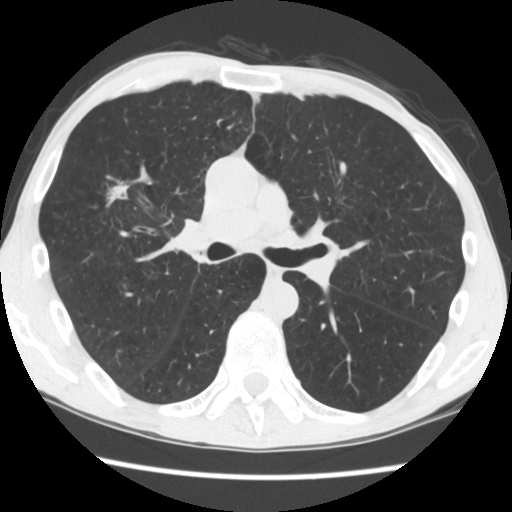
Slice 104/181 of a chest CT, counting up from the lowest; image width 330 mm, slice thickness 2.50 mm. Pulmonary nodule at left=105, top=175, right=131, bottom=209 (box = the union of the readers' outlines on this slice), outlined by all four readers; longest diameter on this slice 17.3–21.9 mm across the four outlines. Ratings across the readers, for the whole nodule: texture from 4/5 to 5/5 (solid) across the four readers; margin from 2/5 to 4/5 across the four readers; sphericity from 2/5 to 5/5 (round) across the four readers; calcification absent from all four readers; internal structure soft tissue, all four readers agreeing; subtlety 5/5 from all four readers; malignancy likelihood 5/5 from all four readers. Scale key (1–5): texture non-solid→solid, margin indistinct→circumscribed, sphericity linear→round, subtlety extremely subtle→obvious, malignancy likelihood highly unlikely→highly suspicious of cancer. Box edges are in pixels from the top-left corner of the image.
Acquired at 120 kVp and reconstructed with the STANDARD kernel.